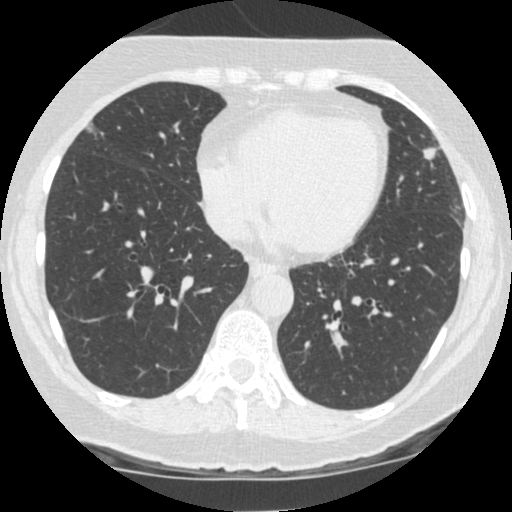
Axial slice 164 of 481 of a chest CT (slice 1 is the lowest), reconstructed with the STANDARD kernel at 120 kVp; 1.25 mm slice thickness and 300 mm image width.
Pulmonary nodule outlined by all four readers; box left=422, top=146, right=439, bottom=160 (the union of the readers' outlines on this slice); longest diameter on this slice 9.6 mm on average over the four outlines (8.8–11.0 mm). Ratings, by the readers' most common answer with dissent counted, for the whole nodule: texture 5/5 (solid), all four readers agreeing; most readers (three of four) put margin at 5/5 (circumscribed), others 4/5 (one); sphericity 4/5 by three of four readers; the rest gave 5/5 (round) (one); calcification absent, all four readers agreeing; internal structure soft tissue from all four readers; most readers (three of four) put subtlety at 5/5, others 4/5 (one); malignancy likelihood split among the readers: 2/5 (one), 3/5 (one), 4/5 (one), 5/5 (one). Scale key (1–5): texture non-solid→solid, margin indistinct→circumscribed, sphericity linear→round, subtlety extremely subtle→obvious, malignancy likelihood highly unlikely→highly suspicious of cancer. Box edges are in pixels from the top-left corner of the image.